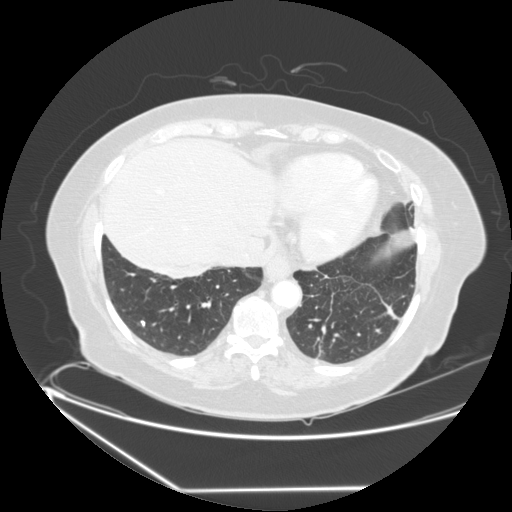
One axial slice (77 of 241, counting up from the lowest) of a chest CT acquired at 120 kVp with the STANDARD kernel; the image is 421 mm wide and the slice is 1.25 mm thick.
Pulmonary nodule, outlined by all four readers. Box on this slice left=137, top=320, right=146, bottom=327, the union of the readers' outlines on this slice; longest diameter on this slice 6.4 mm on average over the four outlines (5.3–7.8 mm). Ratings, by the readers' most common answer with dissent counted, for the whole nodule: texture 5/5 (solid), all four readers agreeing; margin 5/5 (circumscribed) from all four readers; sphericity split among the readers: 2/5 (one), 3/5 (ovoid) (one), 4/5 (one), 5/5 (round) (one); calcification solid calcification by three of four readers, absent (one); internal structure soft tissue, all four readers agreeing; subtlety 2/5 by two of four readers; the rest gave 3/5 (one), 5/5 (one); malignancy likelihood 1/5 by three of four readers; the rest gave 2/5 (one). Scale key (1–5): texture non-solid→solid, margin indistinct→circumscribed, sphericity linear→round, subtlety extremely subtle→obvious, malignancy likelihood highly unlikely→highly suspicious of cancer. Box edges are in pixels from the top-left corner of the image.